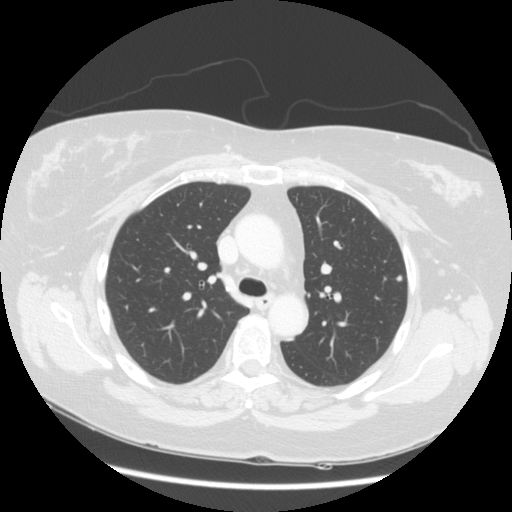
Axial chest CT slice 86 of 123 (counted from the lowest slice); tube voltage 140 kVp, convolution kernel STANDARD; slices 2.50 mm thick, image width 360 mm.
Pulmonary nodule, outlined by two of the four readers. Box on this slice left=396, top=275, right=402, bottom=281, the union of the readers' outlines on this slice; the two outlines give a longest diameter on this slice between 4.5 and 5.1 mm. Ratings across the readers, for the whole nodule: texture from 1/5 (non-solid) to 4/5 across the two readers; margin from 2/5 to 4/5 across the two readers; sphericity from 4/5 to 5/5 (round) across the two readers; calcification absent from both readers; internal structure soft tissue from both readers; subtlety rated between 1 and 3 out of 5 by the two readers; malignancy likelihood from 2/5 to 3/5 across the two readers. Scale key (1–5): texture non-solid→solid, margin indistinct→circumscribed, sphericity linear→round, subtlety extremely subtle→obvious, malignancy likelihood highly unlikely→highly suspicious of cancer. Box edges are in pixels from the top-left corner of the image.